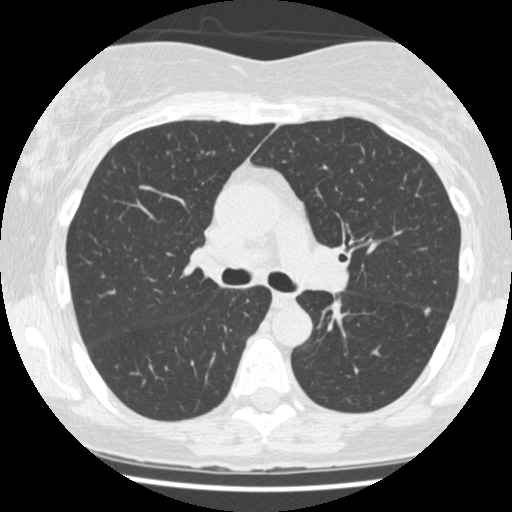
Chest CT, axial plane, 120 kVp, kernel STANDARD. Slice 287/477 from the bottom of the scan; thickness 1.25 mm; image width 320 mm.
Pulmonary nodule, outlined by three of the four readers. Box on this slice left=423, top=307, right=431, bottom=317, the union of the readers' outlines on this slice; median longest diameter on this slice 5.6 mm (readers' outlines 5.6–6.5 mm). Ratings, median across the readers with their spread, for the whole nodule: texture 5/5 (solid), all three readers agreeing; margin 5/5 (circumscribed) from all three readers; median sphericity 4/5 (readers ranged 4/5 to 5/5 (round)); calcification absent, all three readers agreeing; internal structure soft tissue from all three readers; subtlety 5/5 at the median of three readers, spread 3–5; median malignancy likelihood 2/5 (readers ranged 1–3). Scale key (1–5): texture non-solid→solid, margin indistinct→circumscribed, sphericity linear→round, subtlety extremely subtle→obvious, malignancy likelihood highly unlikely→highly suspicious of cancer. Box edges are in pixels from the top-left corner of the image.